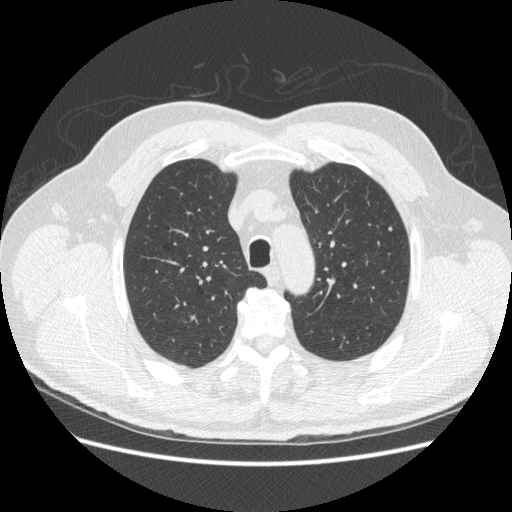
Axial slice 388 of 503 of a chest CT (slice 1 is the lowest), reconstructed with the STANDARD kernel at 120 kVp; 1.25 mm slice thickness and 380 mm image width.
Pulmonary nodule, outlined by one of the four readers. Box on this slice left=387, top=227, right=392, bottom=231, that reader's outline on this slice; longest diameter on this slice 4.8 mm. Ratings by that reader, for the whole nodule: texture 4/5; margin 4/5; sphericity 2/5; calcification absent; internal structure soft tissue; subtlety 3/5; malignancy likelihood 4/5. Scale key (1–5): texture non-solid→solid, margin indistinct→circumscribed, sphericity linear→round, subtlety extremely subtle→obvious, malignancy likelihood highly unlikely→highly suspicious of cancer. Box edges are in pixels from the top-left corner of the image.